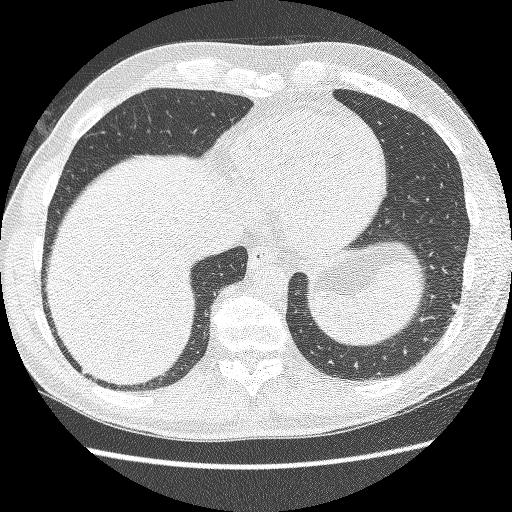
One axial slice (65 of 252, counting up from the lowest) of a chest CT acquired at 120 kVp with the BONE kernel; the image is 360 mm wide and the slice is 1.25 mm thick.
Pulmonary nodule outlined by two of the four readers; box left=451, top=303, right=457, bottom=311 (the union of the readers' outlines on this slice); longest diameter on this slice 5.8 mm on average over the two outlines (5.5–6.0 mm). The readers' prevailing ratings and who disagreed, for the whole nodule: texture 5/5 (solid), both readers agreeing; margin split among the readers: 4/5 (one), 5/5 (circumscribed) (one); sphericity 4/5 from both readers; calcification absent, both readers agreeing; internal structure soft tissue from both readers; subtlety split among the readers: 2/5 (one), 4/5 (one); malignancy likelihood split among the readers: 2/5 (one), 3/5 (one). Scale key (1–5): texture non-solid→solid, margin indistinct→circumscribed, sphericity linear→round, subtlety extremely subtle→obvious, malignancy likelihood highly unlikely→highly suspicious of cancer. Box edges are in pixels from the top-left corner of the image.